One axial slice (62 of 208, counting up from the lowest) of a chest CT acquired at 120 kVp with the BONE kernel; the image is 370 mm wide and the slice is 1.25 mm thick.
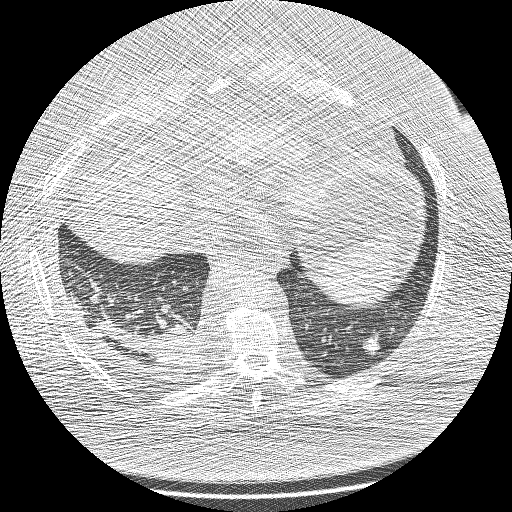
Pulmonary nodule, outlined by all four readers. Box on this slice left=361, top=334, right=382, bottom=356, the union of the readers' outlines on this slice; median longest diameter on this slice 14.0 mm (readers' outlines 13.1–15.2 mm). Median ratings and the readers' spread, for the whole nodule: texture 5/5 (solid) from all four readers; margin 4/5, all four readers agreeing; median sphericity 4.5/5 (readers ranged 3/5 (ovoid) to 5/5 (round)); calcification: absent (three), central calcification (one); internal structure soft tissue from all four readers; median subtlety 4.5/5 (readers ranged 3–5); median malignancy likelihood 3.5/5 (readers ranged 1–5). Scale key (1–5): texture non-solid→solid, margin indistinct→circumscribed, sphericity linear→round, subtlety extremely subtle→obvious, malignancy likelihood highly unlikely→highly suspicious of cancer. Box edges are in pixels from the top-left corner of the image.